Axial chest CT slice 99 of 141 (counted from the lowest slice); tube voltage 120 kVp, convolution kernel LUNG; slices 2.50 mm thick, image width 390 mm.
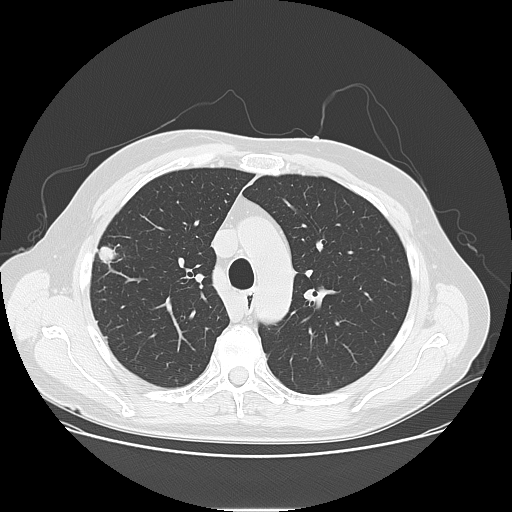
Pulmonary nodule at left=98, top=246, right=122, bottom=264 (box = the union of the readers' outlines on this slice), outlined by all four readers; longest diameter on this slice 16.5 mm on average over the four outlines (13.3–18.8 mm). The readers' prevailing ratings and who disagreed, for the whole nodule: texture 5/5 (solid) from all four readers; margin 5/5 (circumscribed) by two of four readers; the rest gave 3/5 (one), 4/5 (one); sphericity 3/5 (ovoid) by three of four readers; the rest gave 2/5 (one); calcification absent, all four readers agreeing; internal structure soft tissue from all four readers; subtlety 5/5 from all four readers; malignancy likelihood 5/5 by three of four readers; the rest gave 3/5 (one). Scale key (1–5): texture non-solid→solid, margin indistinct→circumscribed, sphericity linear→round, subtlety extremely subtle→obvious, malignancy likelihood highly unlikely→highly suspicious of cancer. Box edges are in pixels from the top-left corner of the image.